Axial chest CT slice 201 of 500 (counted from the lowest slice); tube voltage 120 kVp, convolution kernel STANDARD; slices 1.25 mm thick, image width 360 mm.
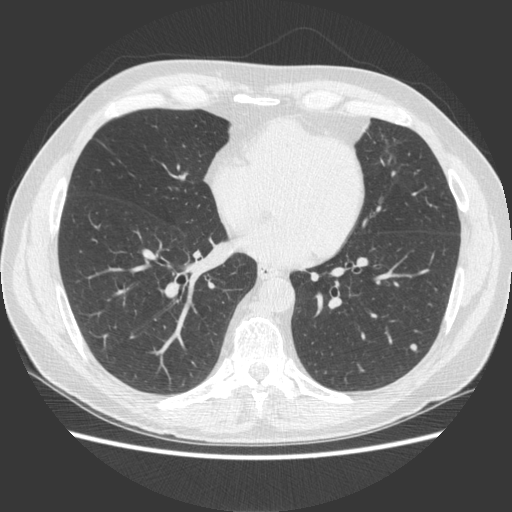
Pulmonary nodule at left=409, top=344, right=417, bottom=351 (box = the union of the readers' outlines on this slice), outlined by three of the four readers; longest diameter on this slice 6.1 mm on average over the three outlines (5.7–6.5 mm). The readers' prevailing ratings and who disagreed, for the whole nodule: most readers (two of three) put texture at 5/5 (solid), others 4/5 (one); margin 4/5 by two of three readers; the rest gave 5/5 (circumscribed) (one); sphericity split among the readers: 3/5 (ovoid) (one), 4/5 (one), 5/5 (round) (one); calcification absent from all three readers; internal structure soft tissue from all three readers; most readers (two of three) put subtlety at 4/5, others 5/5 (one); malignancy likelihood 2/5 by two of three readers; the rest gave 4/5 (one). Scale key (1–5): texture non-solid→solid, margin indistinct→circumscribed, sphericity linear→round, subtlety extremely subtle→obvious, malignancy likelihood highly unlikely→highly suspicious of cancer. Box edges are in pixels from the top-left corner of the image.